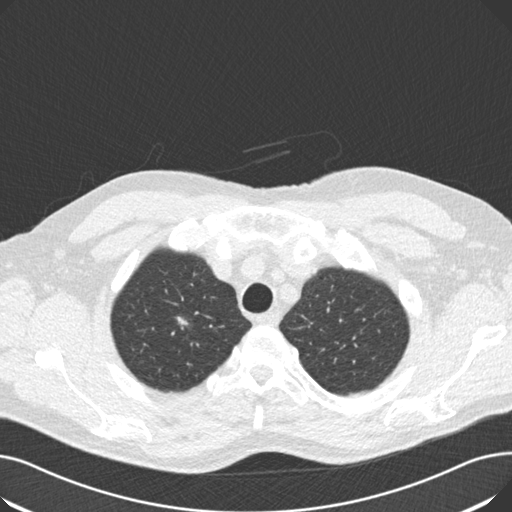
Chest CT, axial plane, 120 kVp, kernel B30f. Slice 150/181 from the bottom of the scan; thickness 2.00 mm; image width 370 mm.
Pulmonary nodule at left=175, top=316, right=189, bottom=325 (box = the union of the readers' outlines on this slice), outlined by three of the four readers; longest diameter on this slice 9.8 mm on average over the three outlines (9.1–10.4 mm). The readers' prevailing ratings and who disagreed, for the whole nodule: most readers (two of three) put texture at 3/5 (part-solid), others 4/5 (one); margin 3/5 by two of three readers; the rest gave 1/5 (indistinct) (one); sphericity split among the readers: 2/5 (one), 3/5 (ovoid) (one), 4/5 (one); calcification absent, all three readers agreeing; internal structure soft tissue, all three readers agreeing; subtlety 2/5 by two of three readers; the rest gave 3/5 (one); most readers (two of three) put malignancy likelihood at 3/5, others 2/5 (one). Scale key (1–5): texture non-solid→solid, margin indistinct→circumscribed, sphericity linear→round, subtlety extremely subtle→obvious, malignancy likelihood highly unlikely→highly suspicious of cancer. Box edges are in pixels from the top-left corner of the image.